Chest CT, axial plane, 140 kVp, kernel D. Slice 169/272 from the bottom of the scan; thickness 1.00 mm; image width 346 mm.
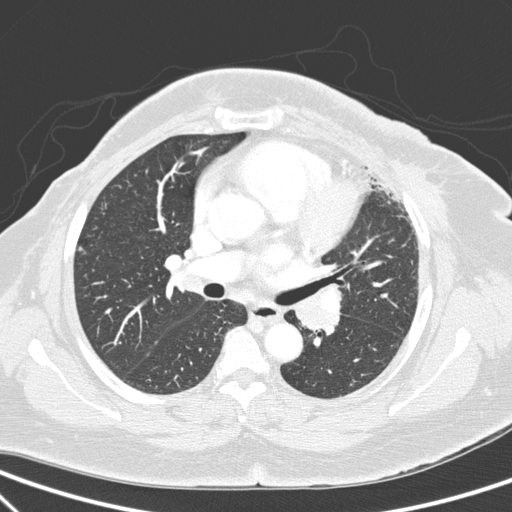
Pulmonary nodule at left=76, top=246, right=81, bottom=251 (box = that reader's outline on this slice), outlined by one of the four readers; longest diameter on this slice 4.3 mm. That reader's ratings, for the whole nodule: texture 5/5 (solid); margin 5/5 (circumscribed); sphericity 5/5 (round); calcification absent; internal structure soft tissue; subtlety 4/5; malignancy likelihood 3/5. Scale key (1–5): texture non-solid→solid, margin indistinct→circumscribed, sphericity linear→round, subtlety extremely subtle→obvious, malignancy likelihood highly unlikely→highly suspicious of cancer. Box edges are in pixels from the top-left corner of the image.